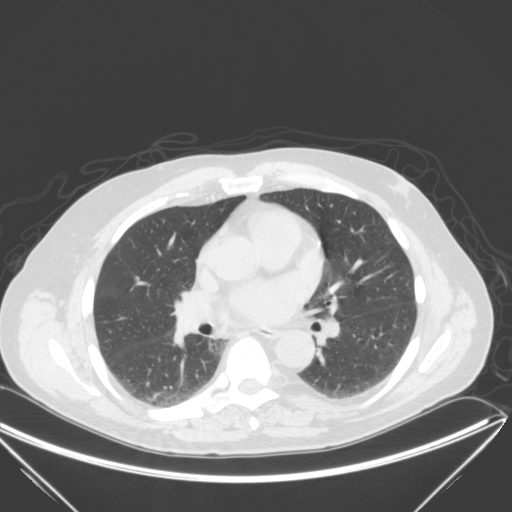
Slice 137/280 of a chest CT, counting up from the lowest; image width 412 mm, slice thickness 2.00 mm. Pulmonary nodule at left=135, top=276, right=139, bottom=281 (box = that reader's outline on this slice), outlined by one of the four readers; longest diameter on this slice 5.2 mm. That reader's ratings, for the whole nodule: texture 5/5 (solid); margin 5/5 (circumscribed); sphericity 5/5 (round); calcification absent; internal structure soft tissue; subtlety 5/5; malignancy likelihood 3/5. Scale key (1–5): texture non-solid→solid, margin indistinct→circumscribed, sphericity linear→round, subtlety extremely subtle→obvious, malignancy likelihood highly unlikely→highly suspicious of cancer. Box edges are in pixels from the top-left corner of the image.
Acquired at 120 kVp and reconstructed with the B kernel.